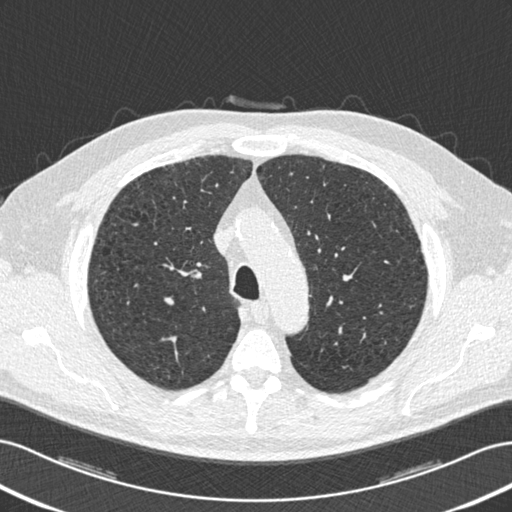
One axial slice (394 of 506, counting up from the lowest) of a chest CT acquired at 120 kVp with the B30f kernel; the image is 358 mm wide and the slice is 0.75 mm thick.
Pulmonary nodule, outlined by two of the four readers, one of them on this slice. Box on this slice left=341, top=365, right=348, bottom=369, the one reader's outline on this slice; longest diameter on this slice 5.3 mm. Median ratings and the readers' spread, for the whole nodule: texture 5/5 (solid), both readers agreeing; margin 4.5/5 at the median of two readers, spread 4/5 to 5/5 (circumscribed); sphericity 3.5/5 at the median of two readers, spread 3/5 (ovoid) to 4/5; calcification absent from both readers; internal structure soft tissue, both readers agreeing; median subtlety 4/5 (readers ranged 3–5); malignancy likelihood 3/5 from both readers. Scale key (1–5): texture non-solid→solid, margin indistinct→circumscribed, sphericity linear→round, subtlety extremely subtle→obvious, malignancy likelihood highly unlikely→highly suspicious of cancer. Box edges are in pixels from the top-left corner of the image.